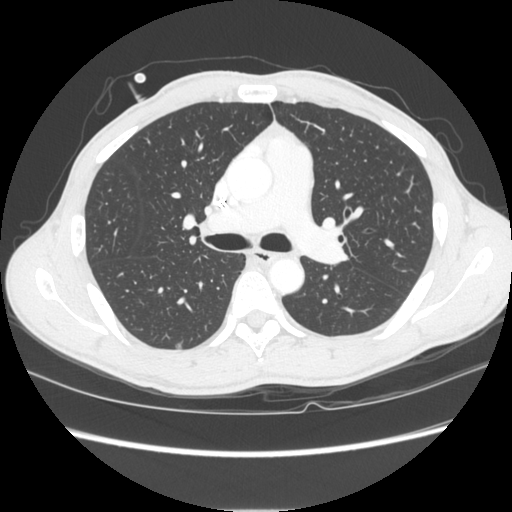
Chest CT, axial plane, 120 kVp, kernel STANDARD. Slice 160/261 from the bottom of the scan; thickness 1.25 mm; image width 350 mm.
Pulmonary nodule at left=175, top=342, right=182, bottom=350 (box = the union of the readers' outlines on this slice), outlined by all four readers; longest diameter on this slice 4.8 mm on average over the four outlines (2.8–6.4 mm). The readers' prevailing ratings and who disagreed, for the whole nodule: texture 5/5 (solid) from all four readers; most readers (three of four) put margin at 5/5 (circumscribed), others 4/5 (one); sphericity 4/5 by two of four readers; the rest gave 3/5 (ovoid) (one), 5/5 (round) (one); calcification absent, all four readers agreeing; internal structure soft tissue, all four readers agreeing; subtlety 5/5 by two of four readers; the rest gave 3/5 (one), 4/5 (one); malignancy likelihood split among the readers: 2/5 (one), 3/5 (one), 4/5 (one), 5/5 (one). Scale key (1–5): texture non-solid→solid, margin indistinct→circumscribed, sphericity linear→round, subtlety extremely subtle→obvious, malignancy likelihood highly unlikely→highly suspicious of cancer. Box edges are in pixels from the top-left corner of the image.